Axial slice 587 of 733 of a chest CT (slice 1 is the lowest), reconstructed with the B50f kernel at 120 kVp; 0.60 mm slice thickness and 326 mm image width.
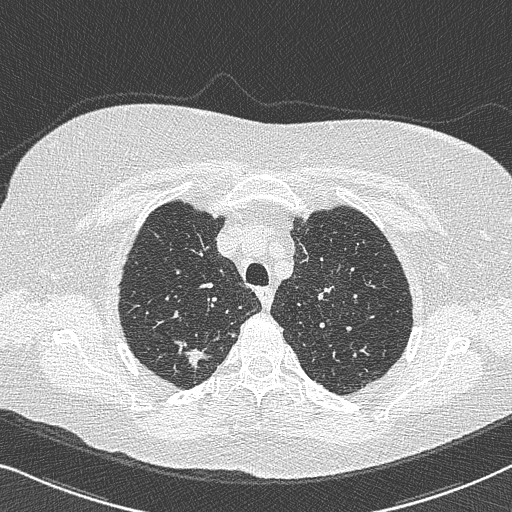
Pulmonary nodule outlined by all four readers; box left=181, top=347, right=215, bottom=370 (the union of the readers' outlines on this slice); longest diameter on this slice 12.5–21.7 mm across the four outlines. The readers' ratings, as ranges where they differ, for the whole nodule: texture from 4/5 to 5/5 (solid) across the four readers; margin from 1/5 (indistinct) to 4/5 across the four readers; sphericity from 2/5 to 5/5 (round) across the four readers; calcification absent from all four readers; internal structure soft tissue from all four readers; subtlety from 4/5 to 5/5 across the four readers; malignancy likelihood 4–5/5 (the readers disagree). Scale key (1–5): texture non-solid→solid, margin indistinct→circumscribed, sphericity linear→round, subtlety extremely subtle→obvious, malignancy likelihood highly unlikely→highly suspicious of cancer. Box edges are in pixels from the top-left corner of the image.